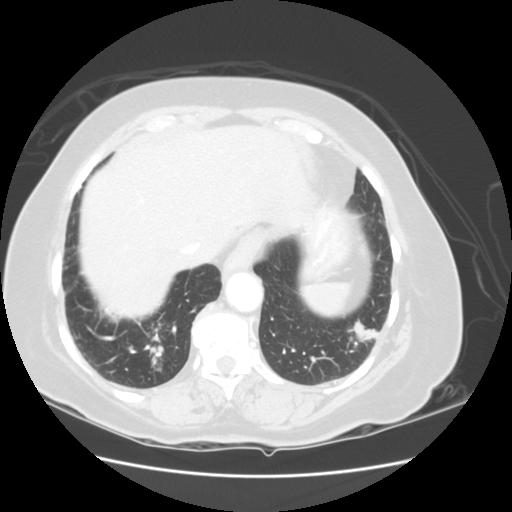
Axial slice 27 of 114 of a chest CT (slice 1 is the lowest), reconstructed with the STANDARD kernel at 120 kVp; 2.50 mm slice thickness and 360 mm image width.
Pulmonary nodule at left=353, top=320, right=379, bottom=342 (box = the union of the readers' outlines on this slice), outlined by two of the four readers; longest diameter on this slice 19.9 mm on average over the two outlines (18.9–20.9 mm). Ratings, by the readers' most common answer with dissent counted, for the whole nodule: texture 5/5 (solid), both readers agreeing; margin 4/5, both readers agreeing; sphericity 3/5 (ovoid) from both readers; calcification absent, both readers agreeing; internal structure soft tissue from both readers; subtlety 5/5 from both readers; malignancy likelihood 5/5 from both readers. Scale key (1–5): texture non-solid→solid, margin indistinct→circumscribed, sphericity linear→round, subtlety extremely subtle→obvious, malignancy likelihood highly unlikely→highly suspicious of cancer. Box edges are in pixels from the top-left corner of the image.